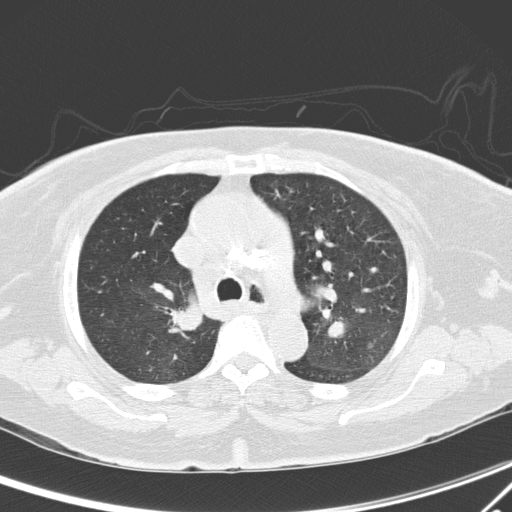
Axial slice 208 of 295 of a chest CT (slice 1 is the lowest), reconstructed with the D kernel at 120 kVp; 2.00 mm slice thickness and 349 mm image width.
Pulmonary nodule at left=367, top=343, right=373, bottom=348 (box = the union of the readers' outlines on this slice), outlined by two of the four readers; the two outlines give a longest diameter on this slice between 3.7 and 4.9 mm. The readers' ratings, as ranges where they differ, for the whole nodule: texture from 2/5 to 4/5 across the two readers; margin from 1/5 (indistinct) to 5/5 (circumscribed) across the two readers; sphericity from 3/5 (ovoid) to 5/5 (round) across the two readers; calcification absent, both readers agreeing; internal structure soft tissue from both readers; subtlety from 1/5 to 3/5 across the two readers; malignancy likelihood from 2/5 to 3/5 across the two readers. Scale key (1–5): texture non-solid→solid, margin indistinct→circumscribed, sphericity linear→round, subtlety extremely subtle→obvious, malignancy likelihood highly unlikely→highly suspicious of cancer. Box edges are in pixels from the top-left corner of the image.